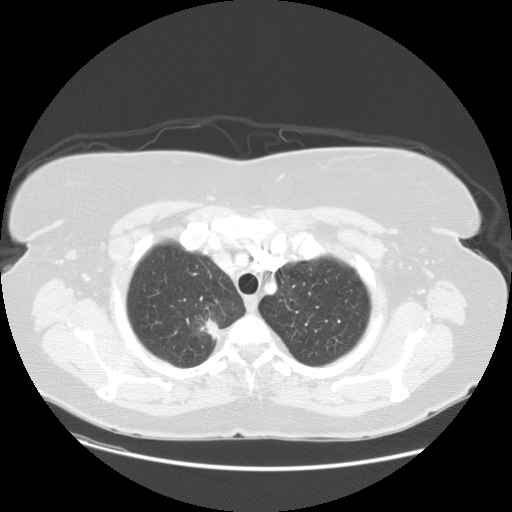
Chest CT, axial plane, 120 kVp, kernel STANDARD. Slice 111/133 from the bottom of the scan; thickness 2.50 mm; image width 400 mm.
Pulmonary nodule outlined by all four readers; box left=200, top=317, right=219, bottom=341 (the union of the readers' outlines on this slice); longest diameter on this slice 15.8 mm on average over the four outlines (13.0–18.2 mm). Ratings, by the readers' most common answer with dissent counted, for the whole nodule: texture 5/5 (solid) by two of four readers; the rest gave 3/5 (part-solid) (one), 4/5 (one); margin 3/5 by three of four readers; the rest gave 1/5 (indistinct) (one); sphericity 3/5 (ovoid) by two of four readers; the rest gave 2/5 (one), 4/5 (one); calcification absent from all four readers; internal structure soft tissue, all four readers agreeing; subtlety 5/5, all four readers agreeing; malignancy likelihood 5/5 by three of four readers; the rest gave 3/5 (one). Scale key (1–5): texture non-solid→solid, margin indistinct→circumscribed, sphericity linear→round, subtlety extremely subtle→obvious, malignancy likelihood highly unlikely→highly suspicious of cancer. Box edges are in pixels from the top-left corner of the image.